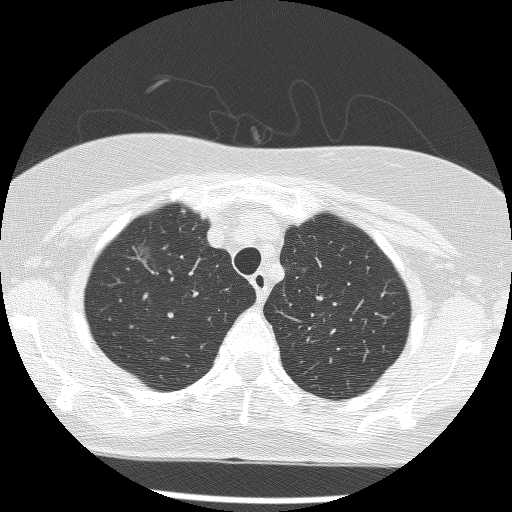
One axial slice (200 of 241, counting up from the lowest) of a chest CT acquired at 120 kVp with the BONE kernel; the image is 300 mm wide and the slice is 1.25 mm thick.
Pulmonary nodule, outlined by all four readers. Box on this slice left=132, top=245, right=153, bottom=262, the union of the readers' outlines on this slice; longest diameter on this slice 11.4 mm on average over the four outlines (10.1–12.9 mm). Ratings, by the readers' most common answer with dissent counted, for the whole nodule: texture split among the readers: 1/5 (non-solid) (two), 2/5 (two); margin 2/5 by three of four readers; the rest gave 3/5 (one); sphericity 3/5 (ovoid) by two of four readers; the rest gave 2/5 (one), 4/5 (one); calcification absent, all four readers agreeing; internal structure soft tissue, all four readers agreeing; subtlety split among the readers: 4/5 (two), 5/5 (two); malignancy likelihood 5/5 by three of four readers; the rest gave 3/5 (one). Scale key (1–5): texture non-solid→solid, margin indistinct→circumscribed, sphericity linear→round, subtlety extremely subtle→obvious, malignancy likelihood highly unlikely→highly suspicious of cancer. Box edges are in pixels from the top-left corner of the image.